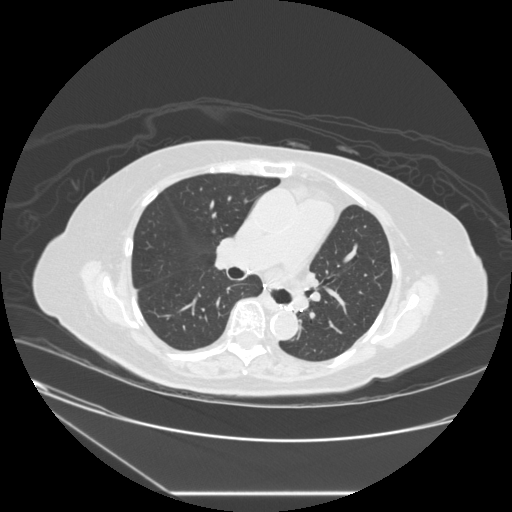
Slice 159/241 of a chest CT, counting up from the lowest; image width 396 mm, slice thickness 1.25 mm. Pulmonary nodule, outlined by three of the four readers, one of them on this slice. Box on this slice left=212, top=230, right=215, bottom=233, the one reader's outline on this slice; longest diameter on this slice 3.3 mm. The readers' ratings, as ranges where they differ, for the whole nodule: texture 5/5 (solid), all three readers agreeing; margin 5/5 (circumscribed) from all three readers; sphericity from 3/5 (ovoid) to 5/5 (round) across the three readers; calcification: solid calcification (two), central calcification (one); internal structure soft tissue, all three readers agreeing; subtlety from 4/5 to 5/5 across the three readers; malignancy likelihood 1/5 from all three readers. Scale key (1–5): texture non-solid→solid, margin indistinct→circumscribed, sphericity linear→round, subtlety extremely subtle→obvious, malignancy likelihood highly unlikely→highly suspicious of cancer. Box edges are in pixels from the top-left corner of the image.
Scan settings: 120 kVp, STANDARD reconstruction kernel.